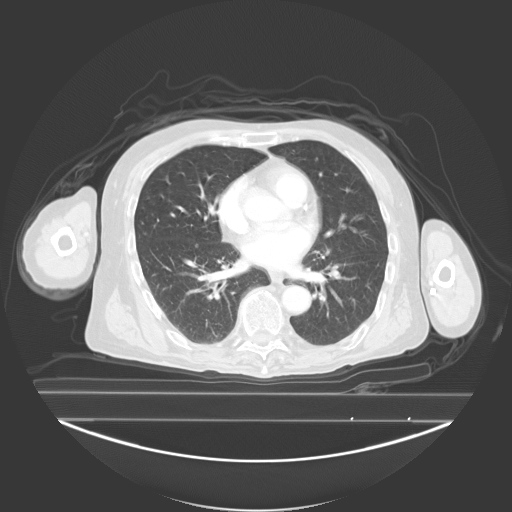
Axial chest CT slice 114 of 278 (counted from the lowest slice); tube voltage 130 kVp, convolution kernel B40s; slices 3.00 mm thick, image width 500 mm.
Pulmonary nodule outlined by three of the four readers; box left=195, top=244, right=199, bottom=248 (the union of the readers' outlines on this slice); longest diameter on this slice 3.5–4.9 mm across the three outlines. The readers' ratings, as ranges where they differ, for the whole nodule: texture from 1/5 (non-solid) to 5/5 (solid) across the three readers; margin from 3/5 to 5/5 (circumscribed) across the three readers; sphericity 5/5 (round), all three readers agreeing; calcification absent from all three readers; internal structure soft tissue, all three readers agreeing; subtlety rated between 2 and 4 out of 5 by the three readers; malignancy likelihood 2–3/5 (the readers disagree). Scale key (1–5): texture non-solid→solid, margin indistinct→circumscribed, sphericity linear→round, subtlety extremely subtle→obvious, malignancy likelihood highly unlikely→highly suspicious of cancer. Box edges are in pixels from the top-left corner of the image.